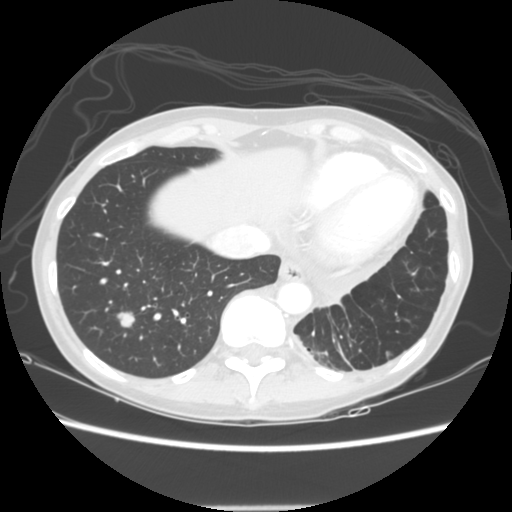
Chest CT, axial plane, 120 kVp, kernel STANDARD. Slice 47/144 from the bottom of the scan; thickness 2.50 mm; image width 340 mm.
Pulmonary nodule, outlined by all four readers. Box on this slice left=117, top=310, right=136, bottom=328, the union of the readers' outlines on this slice; the four outlines give a longest diameter on this slice between 12.0 and 13.8 mm. The readers' ratings, as ranges where they differ, for the whole nodule: texture 5/5 (solid) from all four readers; margin from 4/5 to 5/5 (circumscribed) across the four readers; sphericity from 3/5 (ovoid) to 5/5 (round) across the four readers; calcification absent from all four readers; internal structure soft tissue, all four readers agreeing; subtlety 5/5, all four readers agreeing; malignancy likelihood rated between 3 and 5 out of 5 by the four readers. Scale key (1–5): texture non-solid→solid, margin indistinct→circumscribed, sphericity linear→round, subtlety extremely subtle→obvious, malignancy likelihood highly unlikely→highly suspicious of cancer. Box edges are in pixels from the top-left corner of the image.